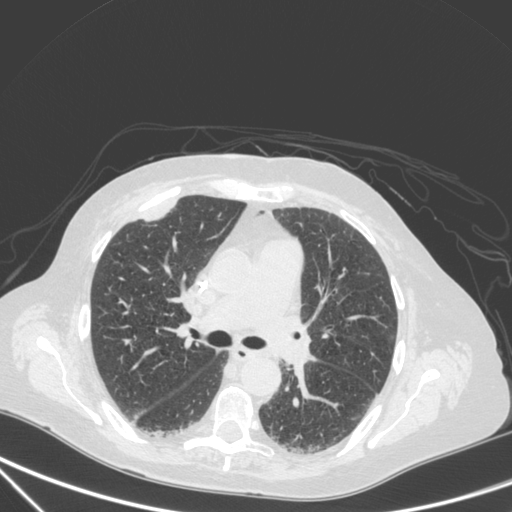
One axial slice (199 of 350, counting up from the lowest) of a chest CT acquired at 120 kVp with the C kernel; the image is 371 mm wide and the slice is 1.50 mm thick.
Pulmonary nodule, outlined by one of the four readers. Box on this slice left=145, top=202, right=176, bottom=221, that reader's outline on this slice; longest diameter on this slice 26.3 mm. Ratings by that reader, for the whole nodule: texture 5/5 (solid); margin 4/5; sphericity 2/5; calcification absent; internal structure soft tissue; subtlety 5/5; malignancy likelihood 4/5. Scale key (1–5): texture non-solid→solid, margin indistinct→circumscribed, sphericity linear→round, subtlety extremely subtle→obvious, malignancy likelihood highly unlikely→highly suspicious of cancer. Box edges are in pixels from the top-left corner of the image.